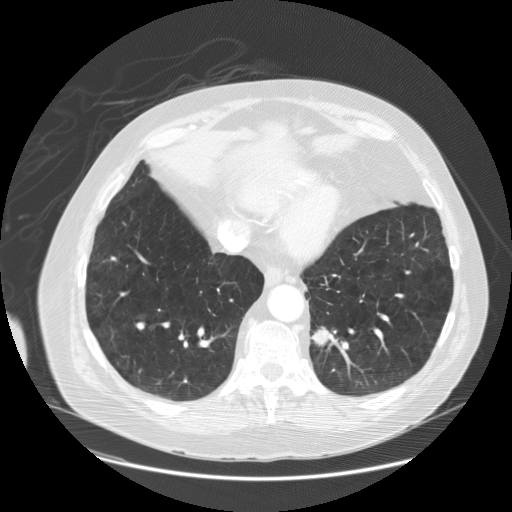
One axial slice (51 of 149, counting up from the lowest) of a chest CT acquired at 120 kVp with the STANDARD kernel; the image is 420 mm wide and the slice is 2.50 mm thick.
Pulmonary nodule outlined by all four readers; box left=309, top=326, right=333, bottom=349 (the union of the readers' outlines on this slice); the four outlines give a longest diameter on this slice between 13.9 and 19.3 mm. Ratings across the readers, for the whole nodule: texture from 4/5 to 5/5 (solid) across the four readers; margin from 3/5 to 5/5 (circumscribed) across the four readers; sphericity from 3/5 (ovoid) to 5/5 (round) across the four readers; calcification absent, all four readers agreeing; internal structure soft tissue, all four readers agreeing; subtlety from 4/5 to 5/5 across the four readers; malignancy likelihood 3–5/5 (the readers disagree). Scale key (1–5): texture non-solid→solid, margin indistinct→circumscribed, sphericity linear→round, subtlety extremely subtle→obvious, malignancy likelihood highly unlikely→highly suspicious of cancer. Box edges are in pixels from the top-left corner of the image.